Axial slice 114 of 230 of a chest CT (slice 1 is the lowest), reconstructed with the STANDARD kernel at 120 kVp; 1.25 mm slice thickness and 380 mm image width.
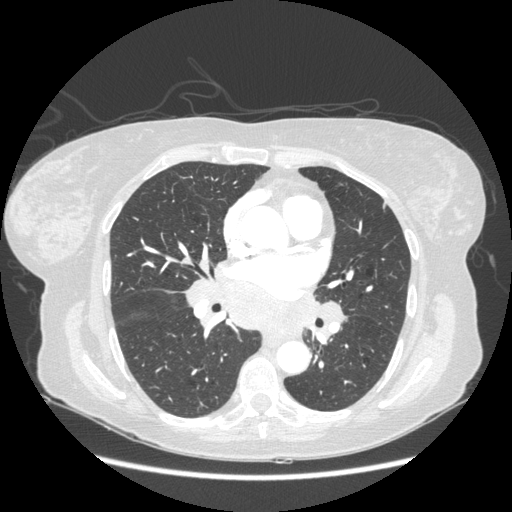
Pulmonary nodule, outlined by one of the four readers. Box on this slice left=383, top=202, right=386, bottom=209, that reader's outline on this slice; longest diameter on this slice 5.7 mm. That reader's ratings, for the whole nodule: texture 5/5 (solid); margin 4/5; sphericity 3/5 (ovoid); calcification absent; internal structure soft tissue; subtlety 5/5; malignancy likelihood 2/5. Scale key (1–5): texture non-solid→solid, margin indistinct→circumscribed, sphericity linear→round, subtlety extremely subtle→obvious, malignancy likelihood highly unlikely→highly suspicious of cancer. Box edges are in pixels from the top-left corner of the image.